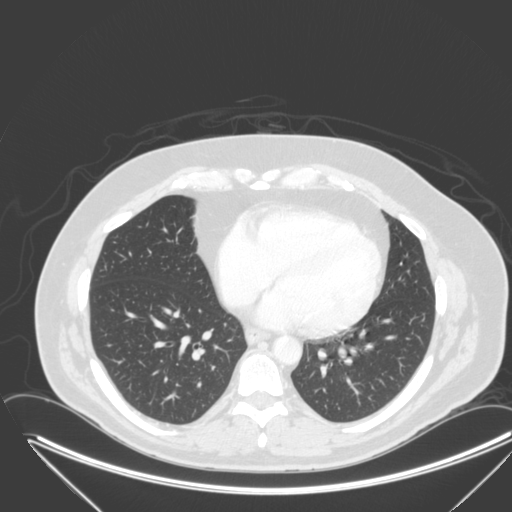
Axial chest CT slice 123 of 315 (counted from the lowest slice); tube voltage 120 kVp, convolution kernel B; slices 2.00 mm thick, image width 425 mm.
Pulmonary nodule outlined by all four readers; box left=336, top=346, right=347, bottom=359 (the union of the readers' outlines on this slice); median longest diameter on this slice 11.0 mm (readers' outlines 10.0–12.7 mm). Median ratings and the readers' spread, for the whole nodule: median texture 5/5 (solid) (readers ranged 4/5 to 5/5 (solid)); median margin 5/5 (circumscribed) (readers ranged 4/5 to 5/5 (circumscribed)); sphericity 5/5 (round) at the median of four readers, spread 4/5 to 5/5 (round); calcification absent, all four readers agreeing; internal structure soft tissue, all four readers agreeing; subtlety 4/5 at the median of four readers, spread 3–5; malignancy likelihood 3/5 at the median of four readers, spread 3–5. Scale key (1–5): texture non-solid→solid, margin indistinct→circumscribed, sphericity linear→round, subtlety extremely subtle→obvious, malignancy likelihood highly unlikely→highly suspicious of cancer. Box edges are in pixels from the top-left corner of the image.